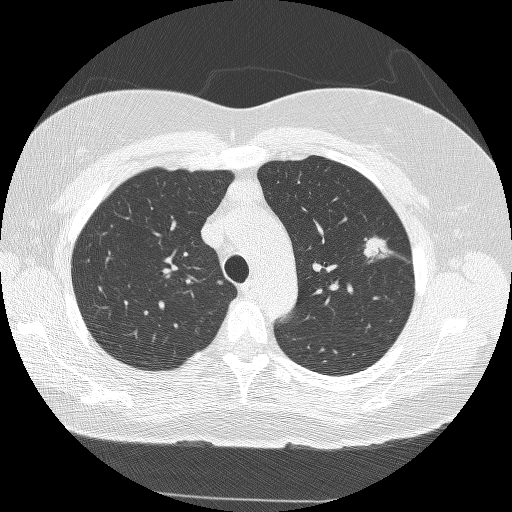
Axial slice 190 of 245 of a chest CT (slice 1 is the lowest), reconstructed with the BONE kernel at 120 kVp; 1.25 mm slice thickness and 340 mm image width.
Two pulmonary nodules on this slice, listed from the image's left to its right. (1) Pulmonary nodule at left=217, top=280, right=223, bottom=285 (box = that reader's outline on this slice), outlined by one of the four readers; longest diameter on this slice 4.8 mm. Ratings by that reader, for the whole nodule: texture 5/5 (solid); margin 2/5; sphericity 5/5 (round); calcification absent; internal structure soft tissue; subtlety 1/5; malignancy likelihood 2/5. (2) Pulmonary nodule outlined by all four readers; box left=363, top=235, right=394, bottom=264 (the union of the readers' outlines on this slice); longest diameter on this slice 19.7 mm on average over the four outlines (19.0–20.6 mm). Ratings, by the readers' most common answer with dissent counted, for the whole nodule: texture 5/5 (solid) by three of four readers; the rest gave 4/5 (one); margin split among the readers: 3/5 (two), 4/5 (two); sphericity 3/5 (ovoid) by two of four readers; the rest gave 4/5 (one), 5/5 (round) (one); calcification absent from all four readers; internal structure soft tissue from all four readers; subtlety 5/5, all four readers agreeing; malignancy likelihood 5/5 from all four readers. Scale key (1–5): texture non-solid→solid, margin indistinct→circumscribed, sphericity linear→round, subtlety extremely subtle→obvious, malignancy likelihood highly unlikely→highly suspicious of cancer. Box edges are in pixels from the top-left corner of the image.